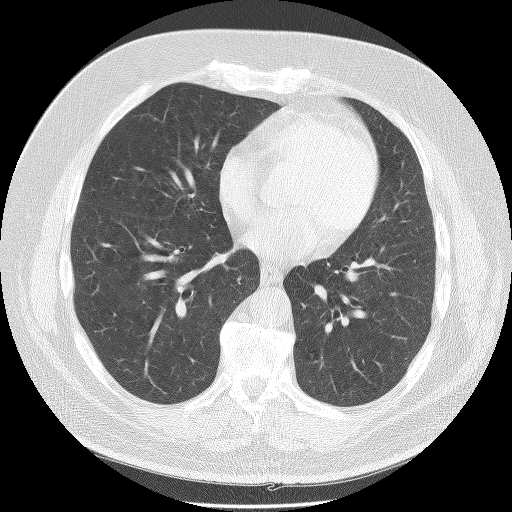
One axial slice (75 of 139, counting up from the lowest) of a chest CT acquired at 140 kVp with the BONE kernel; the image is 376 mm wide and the slice is 2.50 mm thick.
No nodule of 3 mm or larger was outlined by any of the four readers on this slice.